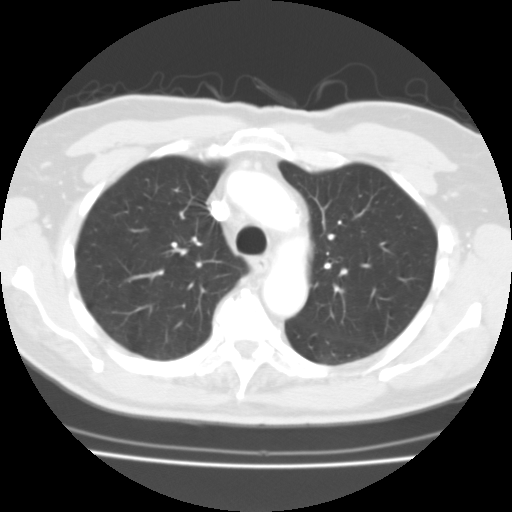
Chest CT, axial plane, 135 kVp, kernel FC01. Slice 92/119 from the bottom of the scan; thickness 3.00 mm; image width 311 mm.
The readers outlined no nodule of 3 mm or more on this slice.